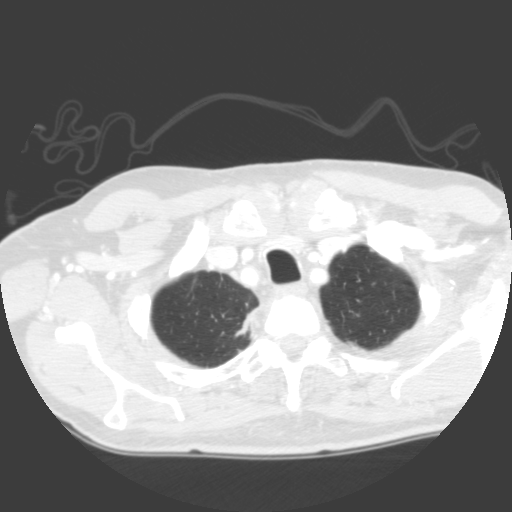
Axial slice 299 of 335 of a chest CT (slice 1 is the lowest), reconstructed with the B kernel at 120 kVp; 2.00 mm slice thickness and 319 mm image width.
Pulmonary nodule outlined by one of the four readers; box left=245, top=303, right=250, bottom=309 (that reader's outline on this slice); longest diameter on this slice 4.2 mm. Ratings by that reader, for the whole nodule: texture 4/5; margin 3/5; sphericity 4/5; calcification absent; internal structure soft tissue; subtlety 2/5; malignancy likelihood 1/5. Scale key (1–5): texture non-solid→solid, margin indistinct→circumscribed, sphericity linear→round, subtlety extremely subtle→obvious, malignancy likelihood highly unlikely→highly suspicious of cancer. Box edges are in pixels from the top-left corner of the image.